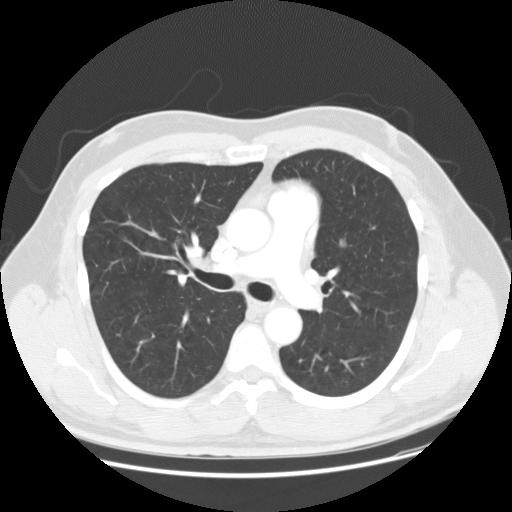
Axial chest CT slice 89 of 143 (counted from the lowest slice); tube voltage 120 kVp, convolution kernel STANDARD; slices 2.50 mm thick, image width 380 mm.
Pulmonary nodule, outlined by all four readers. Box on this slice left=339, top=238, right=347, bottom=247, the union of the readers' outlines on this slice; median longest diameter on this slice 7.5 mm (readers' outlines 6.4–7.6 mm). Ratings, median across the readers with their spread, for the whole nodule: texture 4.5/5 at the median of four readers, spread 1/5 (non-solid) to 5/5 (solid); margin 3.5/5 at the median of four readers, spread 2/5 to 5/5 (circumscribed); sphericity 4/5 at the median of four readers, spread 3/5 (ovoid) to 4/5; calcification absent from all four readers; internal structure soft tissue from all four readers; subtlety 3/5, all four readers agreeing; median malignancy likelihood 2.5/5 (readers ranged 1–3). Scale key (1–5): texture non-solid→solid, margin indistinct→circumscribed, sphericity linear→round, subtlety extremely subtle→obvious, malignancy likelihood highly unlikely→highly suspicious of cancer. Box edges are in pixels from the top-left corner of the image.